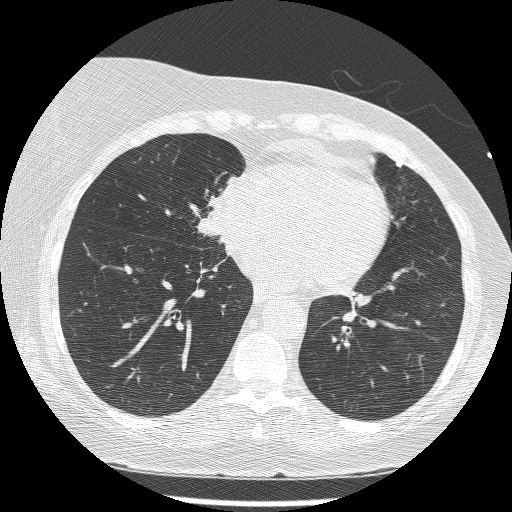
Axial slice 69 of 209 of a chest CT (slice 1 is the lowest), reconstructed with the BONE kernel at 120 kVp; 1.25 mm slice thickness and 316 mm image width.
Two pulmonary nodules on this slice, listed from the image's left to its right. (1) Pulmonary nodule outlined by three of the four readers; box left=195, top=210, right=219, bottom=238 (the union of the readers' outlines on this slice); median longest diameter on this slice 15.3 mm (readers' outlines 14.5–17.3 mm). Median ratings and the readers' spread, for the whole nodule: texture 5/5 (solid), all three readers agreeing; margin 5/5 (circumscribed) at the median of three readers, spread 4/5 to 5/5 (circumscribed); median sphericity 4/5 (readers ranged 3/5 (ovoid) to 4/5); calcification absent from all three readers; internal structure soft tissue from all three readers; subtlety 5/5, all three readers agreeing; malignancy likelihood 5/5 from all three readers. (2) Pulmonary nodule, outlined by three of the four readers. Box on this slice left=396, top=161, right=402, bottom=167, the union of the readers' outlines on this slice; median longest diameter on this slice 4.1 mm (readers' outlines 4.1–4.5 mm). Median ratings and the readers' spread, for the whole nodule: texture 5/5 (solid), all three readers agreeing; margin 5/5 (circumscribed) from all three readers; sphericity 4/5 at the median of three readers, spread 3/5 (ovoid) to 4/5; calcification: solid calcification (two), absent (one); internal structure soft tissue, all three readers agreeing; median subtlety 4/5 (readers ranged 3–5); malignancy likelihood 1/5 at the median of three readers, spread 1–2. Scale key (1–5): texture non-solid→solid, margin indistinct→circumscribed, sphericity linear→round, subtlety extremely subtle→obvious, malignancy likelihood highly unlikely→highly suspicious of cancer. Box edges are in pixels from the top-left corner of the image.